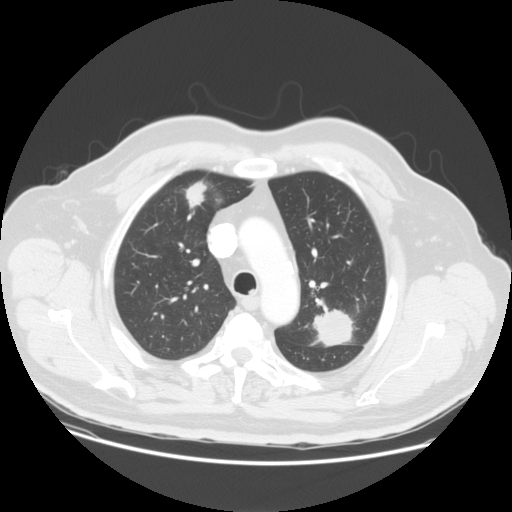
This is axial slice 115 of 149 (slice 1 is the lowest) of a chest CT; the image is 400 mm wide and the slice is 2.50 mm thick. Two pulmonary nodules are outlined on this slice; from the image's left to its right: (1) Pulmonary nodule, outlined by all four readers. Box on this slice left=182, top=174, right=208, bottom=211, the union of the readers' outlines on this slice; longest diameter on this slice 24.1–31.8 mm across the four outlines. The readers' ratings, as ranges where they differ, for the whole nodule: texture from 1/5 (non-solid) to 5/5 (solid) across the four readers; margin 4/5, all four readers agreeing; sphericity from 3/5 (ovoid) to 5/5 (round) across the four readers; calcification absent, all four readers agreeing; internal structure soft tissue, all four readers agreeing; subtlety 5/5 from all four readers; malignancy likelihood 4–5/5 (the readers disagree). (2) Pulmonary nodule, outlined by three of the four readers. Box on this slice left=312, top=309, right=354, bottom=346, the union of the readers' outlines on this slice; longest diameter on this slice 33.6–37.1 mm across the three outlines. Ratings across the readers, for the whole nodule: texture 5/5 (solid) from all three readers; margin from 4/5 to 5/5 (circumscribed) across the three readers; sphericity from 4/5 to 5/5 (round) across the three readers; calcification absent from all three readers; internal structure soft tissue, all three readers agreeing; subtlety 5/5 from all three readers; malignancy likelihood from 4/5 to 5/5 across the three readers. Scale key (1–5): texture non-solid→solid, margin indistinct→circumscribed, sphericity linear→round, subtlety extremely subtle→obvious, malignancy likelihood highly unlikely→highly suspicious of cancer. Box edges are in pixels from the top-left corner of the image.
Tube voltage 120 kVp; convolution kernel STANDARD.